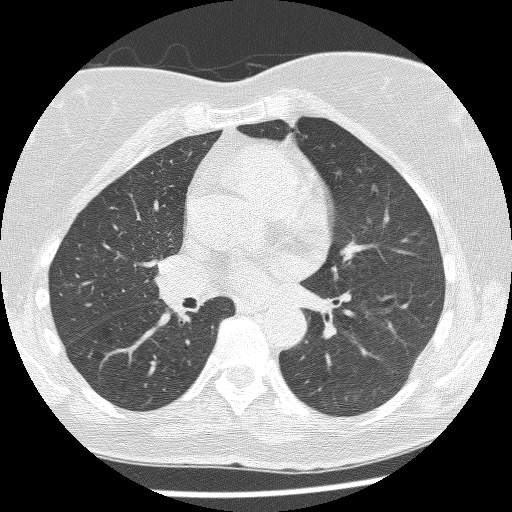
This is axial slice 136 of 253 (slice 1 is the lowest) of a chest CT; the image is 308 mm wide and the slice is 1.25 mm thick. Pulmonary nodule at left=353, top=394, right=361, bottom=401 (box = the one reader's outline on this slice), outlined by three of the four readers, one of them on this slice; longest diameter on this slice 5.1 mm. The readers' ratings, as ranges where they differ, for the whole nodule: texture from 1/5 (non-solid) to 3/5 (part-solid) across the three readers; margin from 1/5 (indistinct) to 4/5 across the three readers; sphericity from 3/5 (ovoid) to 4/5 across the three readers; calcification absent from all three readers; internal structure soft tissue, all three readers agreeing; subtlety from 3/5 to 4/5 across the three readers; malignancy likelihood rated between 3 and 5 out of 5 by the three readers. Scale key (1–5): texture non-solid→solid, margin indistinct→circumscribed, sphericity linear→round, subtlety extremely subtle→obvious, malignancy likelihood highly unlikely→highly suspicious of cancer. Box edges are in pixels from the top-left corner of the image.
Acquired at 120 kVp and reconstructed with the BONE kernel.